One axial slice (101 of 197, counting up from the lowest) of a chest CT acquired at 120 kVp with the STANDARD kernel; the image is 440 mm wide and the slice is 1.25 mm thick.
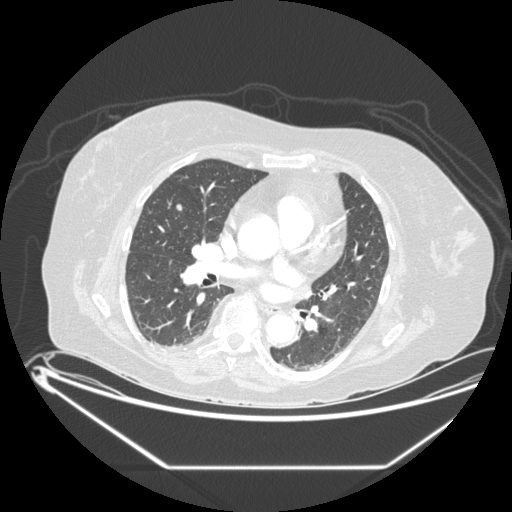
Pulmonary nodule outlined by all four readers; box left=176, top=204, right=182, bottom=211 (the union of the readers' outlines on this slice); the four outlines give a longest diameter on this slice between 6.9 and 7.4 mm. Ratings across the readers, for the whole nodule: texture 5/5 (solid) from all four readers; margin from 3/5 to 5/5 (circumscribed) across the four readers; sphericity from 3/5 (ovoid) to 5/5 (round) across the four readers; calcification absent from all four readers; internal structure soft tissue, all four readers agreeing; subtlety from 3/5 to 5/5 across the four readers; malignancy likelihood rated between 2 and 4 out of 5 by the four readers. Scale key (1–5): texture non-solid→solid, margin indistinct→circumscribed, sphericity linear→round, subtlety extremely subtle→obvious, malignancy likelihood highly unlikely→highly suspicious of cancer. Box edges are in pixels from the top-left corner of the image.